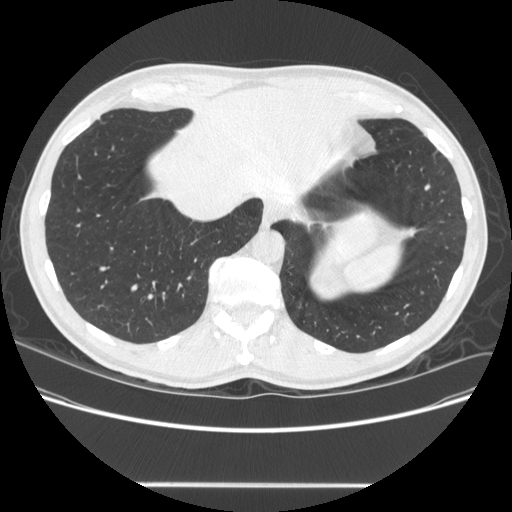
Axial slice 121 of 567 of a chest CT (slice 1 is the lowest), reconstructed with the STANDARD kernel at 120 kVp; 1.25 mm slice thickness and 380 mm image width.
Pulmonary nodule at left=424, top=184, right=431, bottom=191 (box = the union of the readers' outlines on this slice), outlined by all four readers; median longest diameter on this slice 5.5 mm (readers' outlines 5.2–6.0 mm). Median ratings and the readers' spread, for the whole nodule: texture 5/5 (solid) from all four readers; median margin 4.5/5 (readers ranged 4/5 to 5/5 (circumscribed)); sphericity 3/5 (ovoid) at the median of four readers, spread 2/5 to 3/5 (ovoid); calcification: absent (three), solid calcification (one); internal structure soft tissue, all four readers agreeing; median subtlety 4/5 (readers ranged 3–4); malignancy likelihood 2/5 at the median of four readers, spread 1–3. Scale key (1–5): texture non-solid→solid, margin indistinct→circumscribed, sphericity linear→round, subtlety extremely subtle→obvious, malignancy likelihood highly unlikely→highly suspicious of cancer. Box edges are in pixels from the top-left corner of the image.